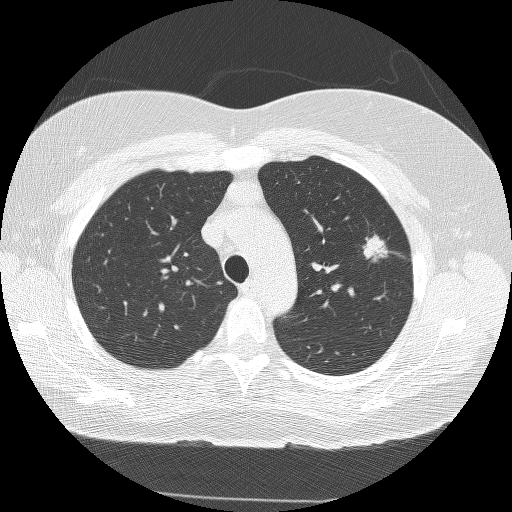
One axial slice (191 of 245, counting up from the lowest) of a chest CT acquired at 120 kVp with the BONE kernel; the image is 340 mm wide and the slice is 1.25 mm thick.
Two pulmonary nodules are outlined on this slice; from the image's left to its right: (1) Pulmonary nodule at left=216, top=280, right=223, bottom=285 (box = that reader's outline on this slice), outlined by one of the four readers; longest diameter on this slice 5.4 mm. Ratings by that reader, for the whole nodule: texture 5/5 (solid); margin 2/5; sphericity 5/5 (round); calcification absent; internal structure soft tissue; subtlety 1/5; malignancy likelihood 2/5. (2) Pulmonary nodule at left=362, top=234, right=389, bottom=263 (box = the union of the readers' outlines on this slice), outlined by all four readers; the four outlines give a longest diameter on this slice between 18.8 and 19.8 mm. The readers' ratings, as ranges where they differ, for the whole nodule: texture from 4/5 to 5/5 (solid) across the four readers; margin from 3/5 to 4/5 across the four readers; sphericity from 3/5 (ovoid) to 5/5 (round) across the four readers; calcification absent from all four readers; internal structure soft tissue, all four readers agreeing; subtlety 5/5 from all four readers; malignancy likelihood 5/5 from all four readers. Scale key (1–5): texture non-solid→solid, margin indistinct→circumscribed, sphericity linear→round, subtlety extremely subtle→obvious, malignancy likelihood highly unlikely→highly suspicious of cancer. Box edges are in pixels from the top-left corner of the image.